Axial chest CT slice 87 of 136 (counted from the lowest slice); tube voltage 135 kVp, convolution kernel FC03; slices 2.00 mm thick, image width 330 mm.
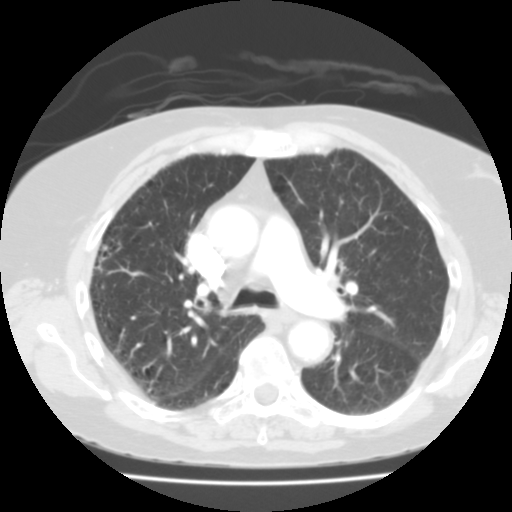
Pulmonary nodule outlined by one of the four readers; box left=101, top=244, right=108, bottom=251 (that reader's outline on this slice); longest diameter on this slice 5.9 mm. Ratings by that reader, for the whole nodule: texture 1/5 (non-solid); margin 2/5; sphericity 5/5 (round); calcification absent; internal structure soft tissue; subtlety 1/5; malignancy likelihood 2/5. Scale key (1–5): texture non-solid→solid, margin indistinct→circumscribed, sphericity linear→round, subtlety extremely subtle→obvious, malignancy likelihood highly unlikely→highly suspicious of cancer. Box edges are in pixels from the top-left corner of the image.